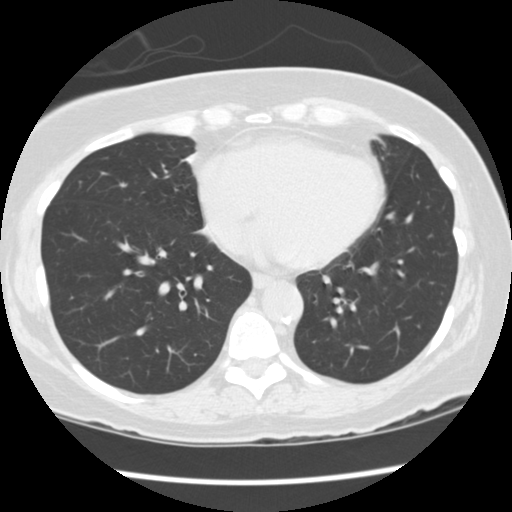
Axial chest CT slice 53 of 149 (counted from the lowest slice); 2.50 mm thick, image width 320 mm. No nodule 3 mm or larger was outlined here by any reader.
Acquired at 120 kVp and reconstructed with the STANDARD kernel.